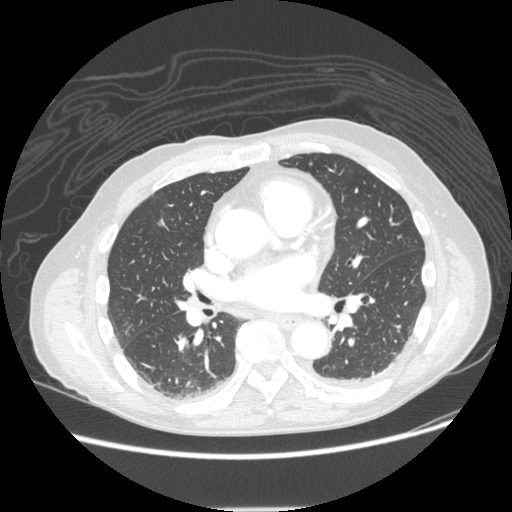
Chest CT, axial plane, 120 kVp, kernel STANDARD. Slice 108/232 from the bottom of the scan; thickness 1.25 mm; image width 380 mm.
Pulmonary nodule, outlined by all four readers, two of them on this slice. Box on this slice left=157, top=218, right=165, bottom=227, the union of the readers' outlines on this slice; longest diameter on this slice 6.1 mm on average over the two outlines (4.8–7.4 mm). Ratings, by the readers' most common answer with dissent counted, for the whole nodule: texture 5/5 (solid), all four readers agreeing; most readers (three of four) put margin at 5/5 (circumscribed), others 4/5 (one); sphericity split among the readers: 4/5 (two), 5/5 (round) (two); calcification split among the readers: solid calcification (two), central calcification (two); internal structure soft tissue, all four readers agreeing; subtlety 5/5 by three of four readers; the rest gave 4/5 (one); malignancy likelihood 1/5, all four readers agreeing. Scale key (1–5): texture non-solid→solid, margin indistinct→circumscribed, sphericity linear→round, subtlety extremely subtle→obvious, malignancy likelihood highly unlikely→highly suspicious of cancer. Box edges are in pixels from the top-left corner of the image.